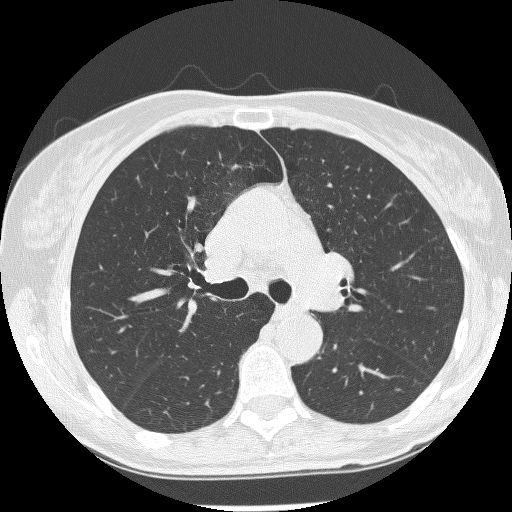
One axial slice (157 of 245, counting up from the lowest) of a chest CT acquired at 120 kVp with the BONE kernel; the image is 303 mm wide and the slice is 1.25 mm thick.
Pulmonary nodule at left=358, top=215, right=363, bottom=219 (box = the union of the readers' outlines on this slice), outlined by all four readers, three of them on this slice; longest diameter on this slice 2.1–3.5 mm across the three outlines. The readers' ratings, as ranges where they differ, for the whole nodule: texture 1/5 (non-solid), all four readers agreeing; margin from 2/5 to 4/5 across the four readers; sphericity from 3/5 (ovoid) to 5/5 (round) across the four readers; calcification absent from all four readers; internal structure soft tissue, all four readers agreeing; subtlety 1–3/5 (the readers disagree); malignancy likelihood 3/5 from all four readers. Scale key (1–5): texture non-solid→solid, margin indistinct→circumscribed, sphericity linear→round, subtlety extremely subtle→obvious, malignancy likelihood highly unlikely→highly suspicious of cancer. Box edges are in pixels from the top-left corner of the image.